Chest CT, axial plane, 120 kVp, kernel BONE. Slice 243/268 from the bottom of the scan; thickness 1.25 mm; image width 380 mm.
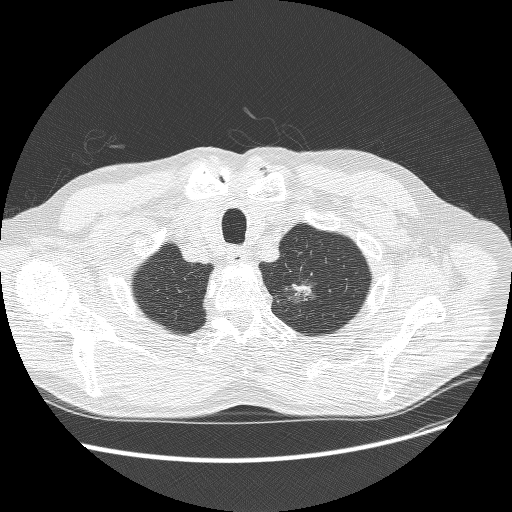
Pulmonary nodule at left=282, top=279, right=318, bottom=304 (box = the union of the readers' outlines on this slice), outlined by three of the four readers; the three outlines give a longest diameter on this slice between 25.6 and 28.2 mm. Ratings across the readers, for the whole nodule: texture 3/5 (part-solid), all three readers agreeing; margin 1/5 (indistinct) from all three readers; sphericity from 3/5 (ovoid) to 4/5 across the three readers; calcification absent, all three readers agreeing; internal structure soft tissue from all three readers; subtlety from 4/5 to 5/5 across the three readers; malignancy likelihood 4–5/5 (the readers disagree). Scale key (1–5): texture non-solid→solid, margin indistinct→circumscribed, sphericity linear→round, subtlety extremely subtle→obvious, malignancy likelihood highly unlikely→highly suspicious of cancer. Box edges are in pixels from the top-left corner of the image.